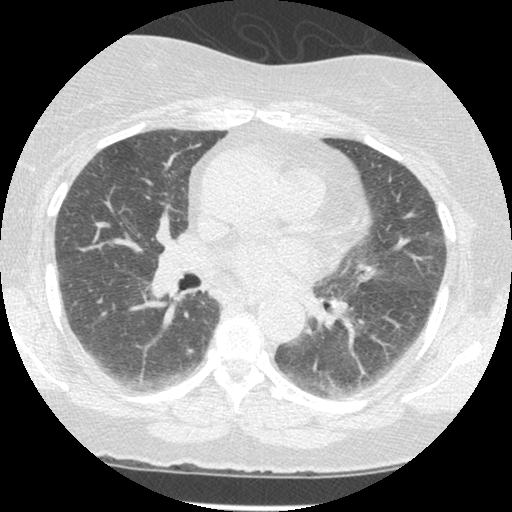
One axial slice (179 of 381, counting up from the lowest) of a chest CT acquired at 120 kVp with the STANDARD kernel; the image is 320 mm wide and the slice is 1.25 mm thick.
Pulmonary nodule, outlined by two of the four readers. Box on this slice left=189, top=349, right=192, bottom=353, the union of the readers' outlines on this slice; median longest diameter on this slice 2.7 mm (readers' outlines 2.3–3.1 mm). Median ratings and the readers' spread, for the whole nodule: texture 5/5 (solid), both readers agreeing; median margin 4.5/5 (readers ranged 4/5 to 5/5 (circumscribed)); sphericity 5/5 (round) from both readers; calcification solid calcification, both readers agreeing; internal structure soft tissue, both readers agreeing; median subtlety 3.5/5 (readers ranged 2–5); malignancy likelihood 1/5, both readers agreeing. Scale key (1–5): texture non-solid→solid, margin indistinct→circumscribed, sphericity linear→round, subtlety extremely subtle→obvious, malignancy likelihood highly unlikely→highly suspicious of cancer. Box edges are in pixels from the top-left corner of the image.